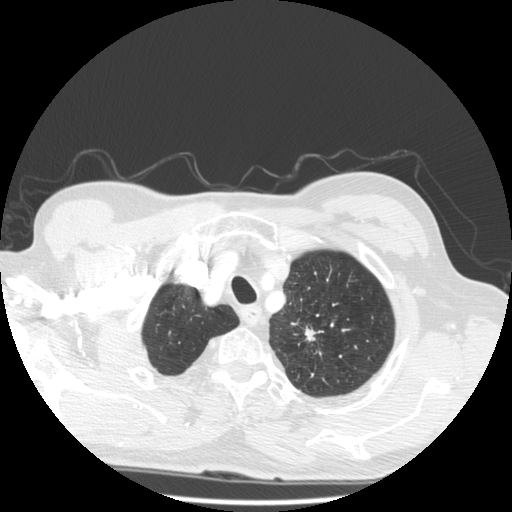
Axial chest CT slice 447 of 501 (counted from the lowest slice); tube voltage 140 kVp, convolution kernel STANDARD; slices 1.25 mm thick, image width 360 mm.
Pulmonary nodule at left=304, top=326, right=324, bottom=341 (box = the union of the readers' outlines on this slice), outlined by three of the four readers; median longest diameter on this slice 10.0 mm (readers' outlines 8.2–14.5 mm). Median ratings and the readers' spread, for the whole nodule: median texture 5/5 (solid) (readers ranged 4/5 to 5/5 (solid)); margin 3/5 at the median of three readers, spread 1/5 (indistinct) to 5/5 (circumscribed); median sphericity 3/5 (ovoid) (readers ranged 2/5 to 5/5 (round)); calcification absent, all three readers agreeing; internal structure soft tissue, all three readers agreeing; subtlety 5/5 from all three readers; median malignancy likelihood 5/5 (readers ranged 4–5). Scale key (1–5): texture non-solid→solid, margin indistinct→circumscribed, sphericity linear→round, subtlety extremely subtle→obvious, malignancy likelihood highly unlikely→highly suspicious of cancer. Box edges are in pixels from the top-left corner of the image.